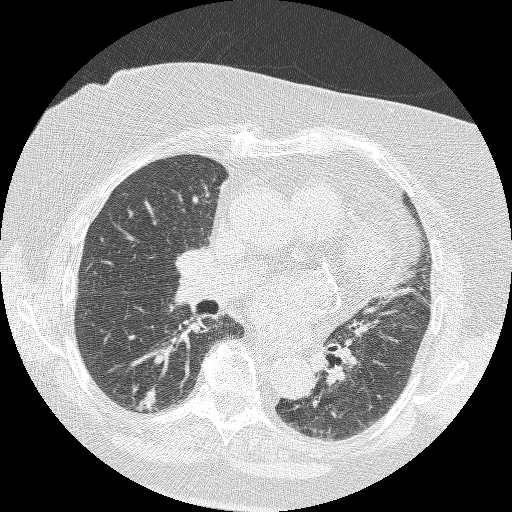
This is axial slice 142 of 235 (slice 1 is the lowest) of a chest CT; the image is 320 mm wide and the slice is 1.25 mm thick. Pulmonary nodule outlined by two of the four readers; box left=136, top=387, right=157, bottom=411 (the union of the readers' outlines on this slice); longest diameter on this slice 17.4–17.8 mm across the two outlines. The readers' ratings, as ranges where they differ, for the whole nodule: texture 5/5 (solid), both readers agreeing; margin from 2/5 to 5/5 (circumscribed) across the two readers; sphericity from 1/5 (linear) to 2/5 across the two readers; calcification absent from both readers; internal structure soft tissue from both readers; subtlety 5/5, both readers agreeing; malignancy likelihood 3/5 from both readers. Scale key (1–5): texture non-solid→solid, margin indistinct→circumscribed, sphericity linear→round, subtlety extremely subtle→obvious, malignancy likelihood highly unlikely→highly suspicious of cancer. Box edges are in pixels from the top-left corner of the image.
Tube voltage 120 kVp; convolution kernel BONE.